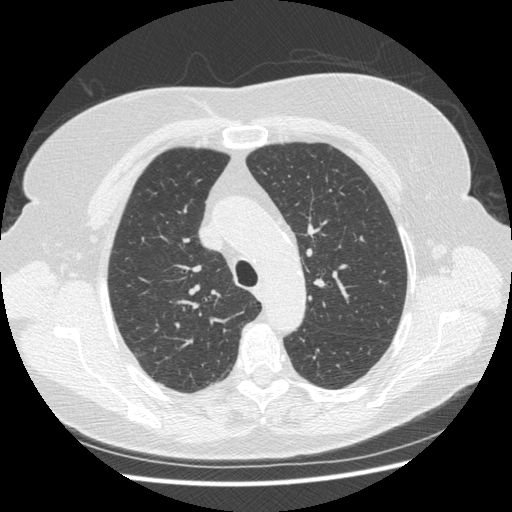
Slice 310/413 of a chest CT, counting up from the lowest; image width 360 mm, slice thickness 1.25 mm. Pulmonary nodule at left=135, top=347, right=147, bottom=357 (box = the union of the readers' outlines on this slice), outlined by three of the four readers, two of them on this slice; the two outlines give a longest diameter on this slice between 8.6 and 10.5 mm. The readers' ratings, as ranges where they differ, for the whole nodule: texture from 2/5 to 5/5 (solid) across the three readers; margin from 1/5 (indistinct) to 4/5 across the three readers; sphericity from 3/5 (ovoid) to 4/5 across the three readers; calcification absent, all three readers agreeing; internal structure soft tissue from all three readers; subtlety 4–5/5 (the readers disagree); malignancy likelihood 4/5 from all three readers. Scale key (1–5): texture non-solid→solid, margin indistinct→circumscribed, sphericity linear→round, subtlety extremely subtle→obvious, malignancy likelihood highly unlikely→highly suspicious of cancer. Box edges are in pixels from the top-left corner of the image.
Acquired at 120 kVp and reconstructed with the STANDARD kernel.